Axial chest CT slice 106 of 347 (counted from the lowest slice); tube voltage 120 kVp, convolution kernel B45f; slices 1.00 mm thick, image width 320 mm.
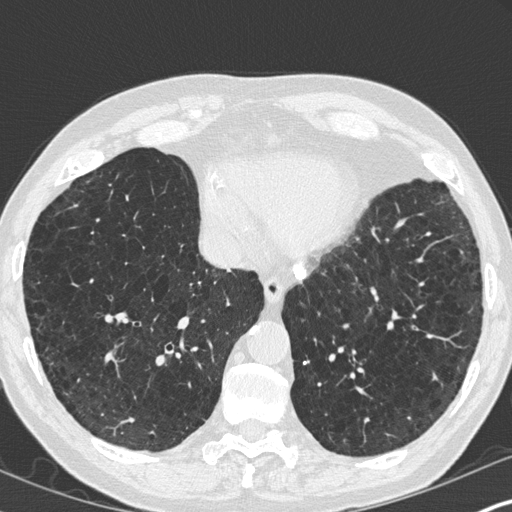
Pulmonary nodule, outlined by two of the four readers. Box on this slice left=302, top=360, right=310, bottom=365, the union of the readers' outlines on this slice; longest diameter on this slice 4.5 mm on average over the two outlines (3.5–5.4 mm). The readers' prevailing ratings and who disagreed, for the whole nodule: texture 5/5 (solid) from both readers; margin split among the readers: 4/5 (one), 5/5 (circumscribed) (one); sphericity split among the readers: 3/5 (ovoid) (one), 4/5 (one); calcification solid calcification from both readers; internal structure soft tissue from both readers; subtlety 5/5 from both readers; malignancy likelihood 1/5, both readers agreeing. Scale key (1–5): texture non-solid→solid, margin indistinct→circumscribed, sphericity linear→round, subtlety extremely subtle→obvious, malignancy likelihood highly unlikely→highly suspicious of cancer. Box edges are in pixels from the top-left corner of the image.